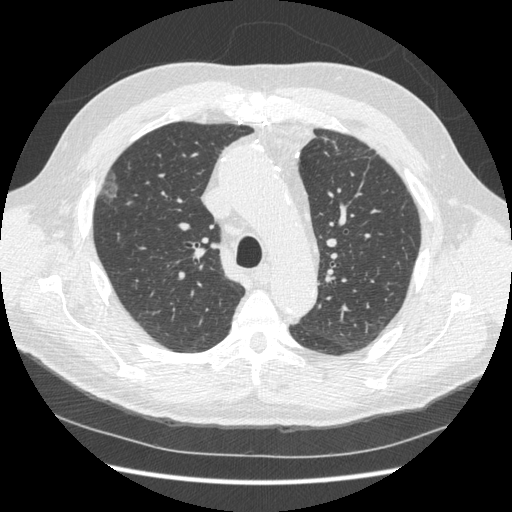
Axial chest CT slice 245 of 369 (counted from the lowest slice); tube voltage 120 kVp, convolution kernel STANDARD; slices 1.25 mm thick, image width 360 mm.
Pulmonary nodule at left=99, top=170, right=119, bottom=204 (box = that reader's outline on this slice), outlined by one of the four readers; longest diameter on this slice 24.3 mm. That reader's ratings, for the whole nodule: texture 1/5 (non-solid); margin 1/5 (indistinct); sphericity 3/5 (ovoid); calcification absent; internal structure soft tissue; subtlety 3/5; malignancy likelihood 3/5. Scale key (1–5): texture non-solid→solid, margin indistinct→circumscribed, sphericity linear→round, subtlety extremely subtle→obvious, malignancy likelihood highly unlikely→highly suspicious of cancer. Box edges are in pixels from the top-left corner of the image.